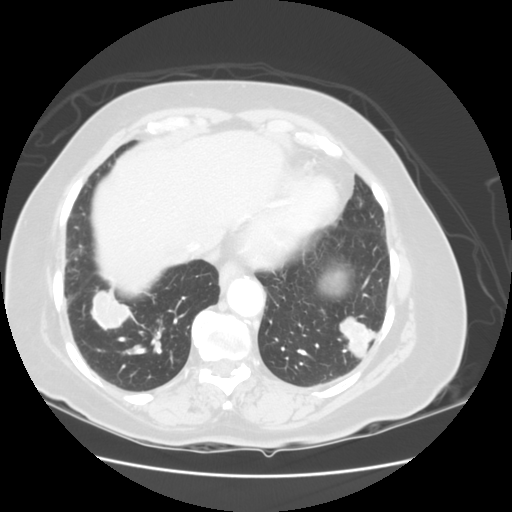
Axial chest CT slice 30 of 114 (counted from the lowest slice); 2.50 mm thick, image width 360 mm. Two pulmonary nodules on this slice, listed from the image's left to its right. (1) Pulmonary nodule at left=90, top=288, right=131, bottom=331 (box = the union of the readers' outlines on this slice), outlined by three of the four readers; longest diameter on this slice 28.1–30.7 mm across the three outlines. The readers' ratings, as ranges where they differ, for the whole nodule: texture 5/5 (solid) from all three readers; margin from 4/5 to 5/5 (circumscribed) across the three readers; sphericity from 3/5 (ovoid) to 4/5 across the three readers; calcification absent from all three readers; internal structure soft tissue, all three readers agreeing; subtlety 5/5, all three readers agreeing; malignancy likelihood 3–5/5 (the readers disagree). (2) Pulmonary nodule outlined by two of the four readers; box left=339, top=315, right=378, bottom=357 (the union of the readers' outlines on this slice); median longest diameter on this slice 30.6 mm (readers' outlines 28.8–32.4 mm). Median ratings and the readers' spread, for the whole nodule: texture 5/5 (solid) from both readers; margin 4/5 from both readers; sphericity 3/5 (ovoid) from both readers; calcification absent from both readers; internal structure soft tissue from both readers; subtlety 5/5, both readers agreeing; malignancy likelihood 5/5, both readers agreeing. Scale key (1–5): texture non-solid→solid, margin indistinct→circumscribed, sphericity linear→round, subtlety extremely subtle→obvious, malignancy likelihood highly unlikely→highly suspicious of cancer. Box edges are in pixels from the top-left corner of the image.
Acquired at 120 kVp and reconstructed with the STANDARD kernel.